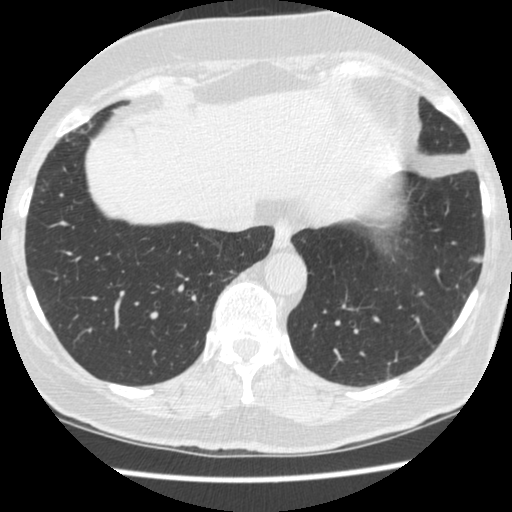
Slice 128/481 of a chest CT, counting up from the lowest; image width 310 mm, slice thickness 1.25 mm. Pulmonary nodule outlined by all four readers; box left=467, top=254, right=482, bottom=264 (the union of the readers' outlines on this slice); longest diameter on this slice 4.1–9.8 mm across the four outlines. The readers' ratings, as ranges where they differ, for the whole nodule: texture from 4/5 to 5/5 (solid) across the four readers; margin from 1/5 (indistinct) to 5/5 (circumscribed) across the four readers; sphericity from 3/5 (ovoid) to 5/5 (round) across the four readers; calcification absent, all four readers agreeing; internal structure soft tissue from all four readers; subtlety 4/5 from all four readers; malignancy likelihood 2–3/5 (the readers disagree). Scale key (1–5): texture non-solid→solid, margin indistinct→circumscribed, sphericity linear→round, subtlety extremely subtle→obvious, malignancy likelihood highly unlikely→highly suspicious of cancer. Box edges are in pixels from the top-left corner of the image.
Acquired at 120 kVp and reconstructed with the STANDARD kernel.